One axial slice (168 of 368, counting up from the lowest) of a chest CT acquired at 120 kVp with the B70f kernel; the image is 319 mm wide and the slice is 2.00 mm thick.
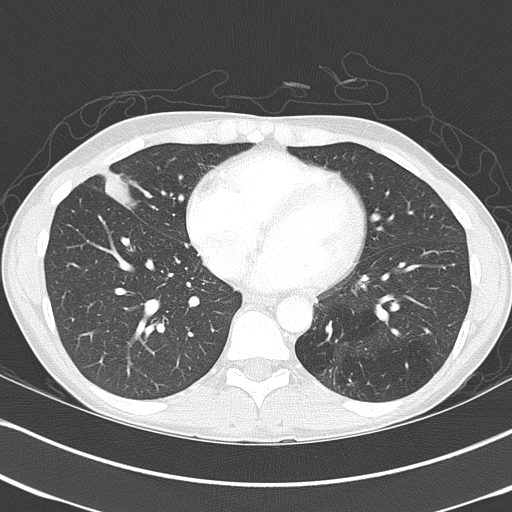
Pulmonary nodule, outlined by all four readers. Box on this slice left=101, top=169, right=139, bottom=211, the union of the readers' outlines on this slice; longest diameter on this slice 28.2 mm on average over the four outlines (22.1–31.7 mm). The readers' prevailing ratings and who disagreed, for the whole nodule: texture 5/5 (solid), all four readers agreeing; margin 4/5 by two of four readers; the rest gave 2/5 (one), 5/5 (circumscribed) (one); sphericity 3/5 (ovoid) by three of four readers; the rest gave 2/5 (one); calcification split among the readers: laminated calcification (one), absent (one), popcorn calcification (one), non-central calcification (one); internal structure soft tissue from all four readers; subtlety 5/5 from all four readers; malignancy likelihood split among the readers: 1/5 (one), 2/5 (one), 4/5 (one), 5/5 (one). Scale key (1–5): texture non-solid→solid, margin indistinct→circumscribed, sphericity linear→round, subtlety extremely subtle→obvious, malignancy likelihood highly unlikely→highly suspicious of cancer. Box edges are in pixels from the top-left corner of the image.